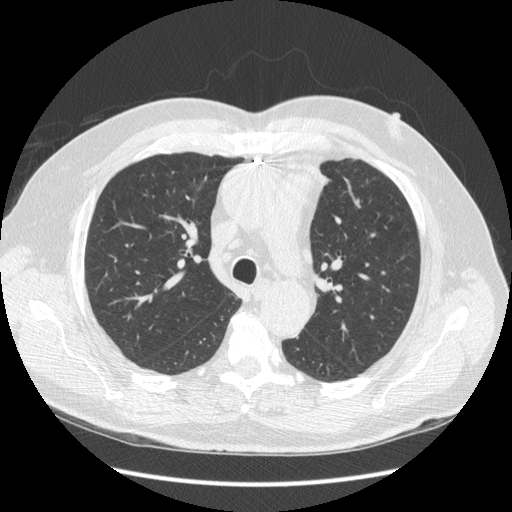
One axial slice (301 of 462, counting up from the lowest) of a chest CT acquired at 120 kVp with the STANDARD kernel; the image is 380 mm wide and the slice is 1.25 mm thick.
The readers outlined no nodule of 3 mm or more on this slice.